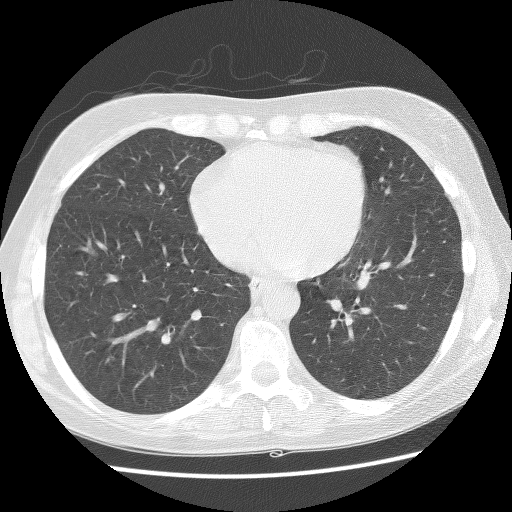
Axial chest CT slice 60 of 132 (counted from the lowest slice); tube voltage 140 kVp, convolution kernel BONE; slices 2.50 mm thick, image width 330 mm.
Pulmonary nodule at left=96, top=162, right=100, bottom=169 (box = that reader's outline on this slice), outlined by one of the four readers; longest diameter on this slice 4.9 mm. Ratings by that reader, for the whole nodule: texture 5/5 (solid); margin 5/5 (circumscribed); sphericity 4/5; calcification absent; internal structure soft tissue; subtlety 4/5; malignancy likelihood 2/5. Scale key (1–5): texture non-solid→solid, margin indistinct→circumscribed, sphericity linear→round, subtlety extremely subtle→obvious, malignancy likelihood highly unlikely→highly suspicious of cancer. Box edges are in pixels from the top-left corner of the image.